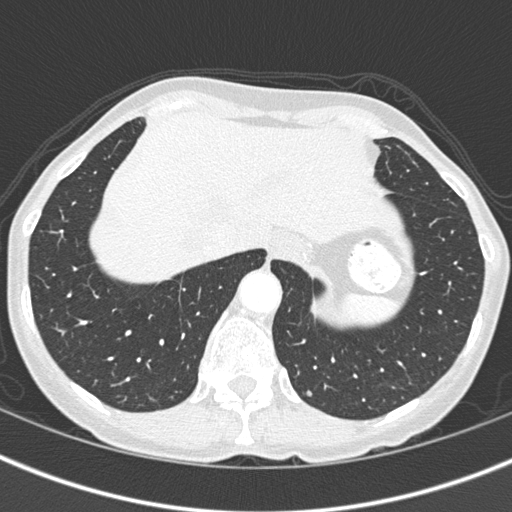
Axial chest CT slice 123 of 375 (counted from the lowest slice); tube voltage 120 kVp, convolution kernel B45f; slices 1.00 mm thick, image width 300 mm.
Pulmonary nodule outlined by one of the four readers; box left=305, top=390, right=312, bottom=397 (that reader's outline on this slice); longest diameter on this slice 5.0 mm. That reader's ratings, for the whole nodule: texture 4/5; margin 5/5 (circumscribed); sphericity 3/5 (ovoid); calcification absent; internal structure soft tissue; subtlety 4/5; malignancy likelihood 3/5. Scale key (1–5): texture non-solid→solid, margin indistinct→circumscribed, sphericity linear→round, subtlety extremely subtle→obvious, malignancy likelihood highly unlikely→highly suspicious of cancer. Box edges are in pixels from the top-left corner of the image.